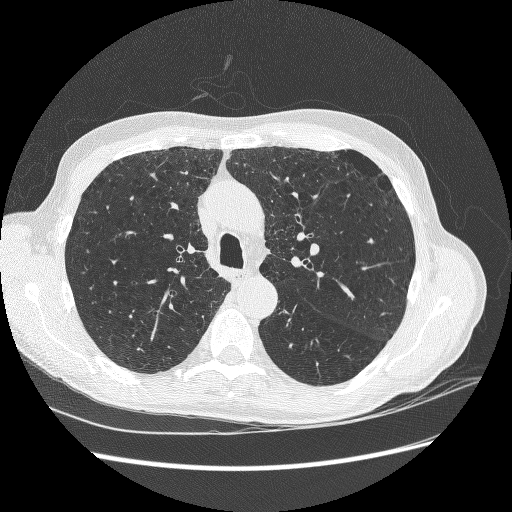
Slice 189/278 of a chest CT, counting up from the lowest; image width 364 mm, slice thickness 1.25 mm. Pulmonary nodule, outlined by three of the four readers. Box on this slice left=86, top=249, right=89, bottom=253, the union of the readers' outlines on this slice; median longest diameter on this slice 3.2 mm (readers' outlines 2.6–3.6 mm). Ratings, median across the readers with their spread, for the whole nodule: texture 5/5 (solid) at the median of three readers, spread 4/5 to 5/5 (solid); margin 4/5 at the median of three readers, spread 2/5 to 5/5 (circumscribed); sphericity 5/5 (round) at the median of three readers, spread 4/5 to 5/5 (round); calcification absent from all three readers; internal structure soft tissue from all three readers; subtlety 4/5 at the median of three readers, spread 1–5; malignancy likelihood 3/5 at the median of three readers, spread 2–3. Scale key (1–5): texture non-solid→solid, margin indistinct→circumscribed, sphericity linear→round, subtlety extremely subtle→obvious, malignancy likelihood highly unlikely→highly suspicious of cancer. Box edges are in pixels from the top-left corner of the image.
Scan settings: 120 kVp, BONE reconstruction kernel.